Axial slice 44 of 141 of a chest CT (slice 1 is the lowest), reconstructed with the LUNG kernel at 120 kVp; 2.50 mm slice thickness and 420 mm image width.
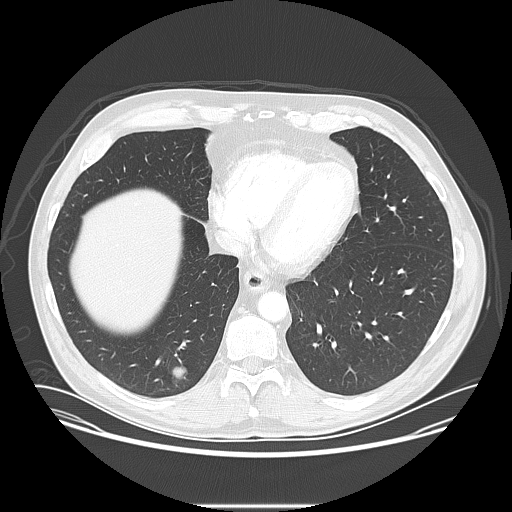
Pulmonary nodule at left=172, top=366, right=188, bottom=385 (box = the union of the readers' outlines on this slice), outlined by all four readers; longest diameter on this slice 11.2–17.7 mm across the four outlines. Ratings across the readers, for the whole nodule: texture 5/5 (solid) from all four readers; margin from 4/5 to 5/5 (circumscribed) across the four readers; sphericity from 3/5 (ovoid) to 4/5 across the four readers; calcification absent from all four readers; internal structure soft tissue, all four readers agreeing; subtlety from 4/5 to 5/5 across the four readers; malignancy likelihood from 3/5 to 5/5 across the four readers. Scale key (1–5): texture non-solid→solid, margin indistinct→circumscribed, sphericity linear→round, subtlety extremely subtle→obvious, malignancy likelihood highly unlikely→highly suspicious of cancer. Box edges are in pixels from the top-left corner of the image.